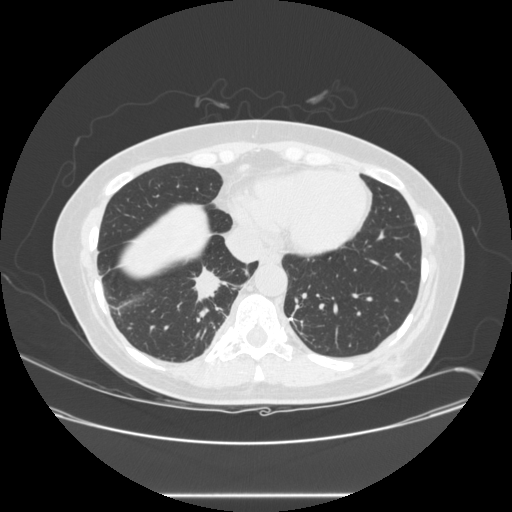
Axial slice 96 of 257 of a chest CT (slice 1 is the lowest), reconstructed with the STANDARD kernel at 120 kVp; 1.25 mm slice thickness and 400 mm image width.
Pulmonary nodule at left=187, top=264, right=239, bottom=304 (box = the union of the readers' outlines on this slice), outlined by all four readers; the four outlines give a longest diameter on this slice between 25.6 and 41.2 mm. Ratings across the readers, for the whole nodule: texture 5/5 (solid) from all four readers; margin from 1/5 (indistinct) to 5/5 (circumscribed) across the four readers; sphericity from 3/5 (ovoid) to 4/5 across the four readers; calcification absent from all four readers; internal structure soft tissue, all four readers agreeing; subtlety 5/5 from all four readers; malignancy likelihood 5/5 from all four readers. Scale key (1–5): texture non-solid→solid, margin indistinct→circumscribed, sphericity linear→round, subtlety extremely subtle→obvious, malignancy likelihood highly unlikely→highly suspicious of cancer. Box edges are in pixels from the top-left corner of the image.